Axial chest CT slice 86 of 133 (counted from the lowest slice); tube voltage 120 kVp, convolution kernel STANDARD; slices 2.50 mm thick, image width 360 mm.
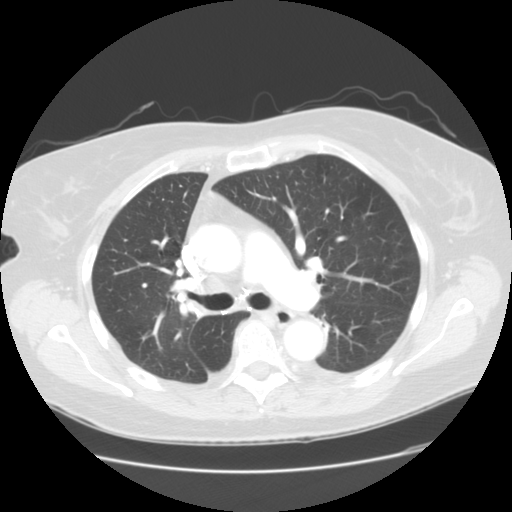
This slice carries no reader outline of a nodule 3 mm or larger.